Chest CT, axial plane, 120 kVp, kernel STANDARD. Slice 149/261 from the bottom of the scan; thickness 1.25 mm; image width 350 mm.
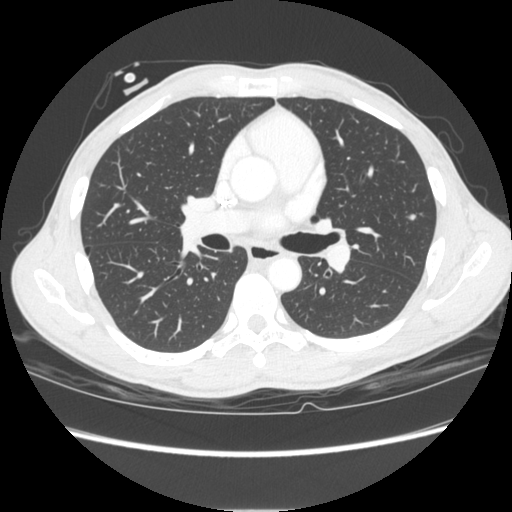
Pulmonary nodule at left=406, top=213, right=417, bottom=221 (box = the union of the readers' outlines on this slice), outlined by all four readers; the four outlines give a longest diameter on this slice between 5.2 and 7.8 mm. Ratings across the readers, for the whole nodule: texture 5/5 (solid), all four readers agreeing; margin 5/5 (circumscribed) from all four readers; sphericity from 3/5 (ovoid) to 5/5 (round) across the four readers; calcification absent, all four readers agreeing; internal structure soft tissue from all four readers; subtlety rated between 3 and 4 out of 5 by the four readers; malignancy likelihood from 2/5 to 4/5 across the four readers. Scale key (1–5): texture non-solid→solid, margin indistinct→circumscribed, sphericity linear→round, subtlety extremely subtle→obvious, malignancy likelihood highly unlikely→highly suspicious of cancer. Box edges are in pixels from the top-left corner of the image.